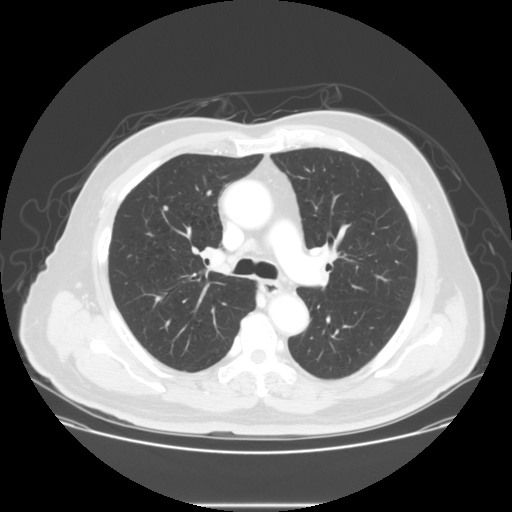
Axial slice 94 of 133 of a chest CT (slice 1 is the lowest), reconstructed with the STANDARD kernel at 140 kVp; 2.50 mm slice thickness and 400 mm image width.
Pulmonary nodule outlined by three of the four readers; box left=163, top=205, right=168, bottom=211 (the union of the readers' outlines on this slice); longest diameter on this slice 5.4 mm on average over the three outlines (5.0–5.6 mm). The readers' prevailing ratings and who disagreed, for the whole nodule: texture 5/5 (solid), all three readers agreeing; most readers (two of three) put margin at 4/5, others 5/5 (circumscribed) (one); sphericity 5/5 (round) by two of three readers; the rest gave 3/5 (ovoid) (one); calcification absent from all three readers; internal structure soft tissue from all three readers; most readers (two of three) put subtlety at 3/5, others 4/5 (one); malignancy likelihood 3/5 by two of three readers; the rest gave 2/5 (one). Scale key (1–5): texture non-solid→solid, margin indistinct→circumscribed, sphericity linear→round, subtlety extremely subtle→obvious, malignancy likelihood highly unlikely→highly suspicious of cancer. Box edges are in pixels from the top-left corner of the image.